Axial slice 103 of 256 of a chest CT (slice 1 is the lowest), reconstructed with the STANDARD kernel at 120 kVp; 1.25 mm slice thickness and 400 mm image width.
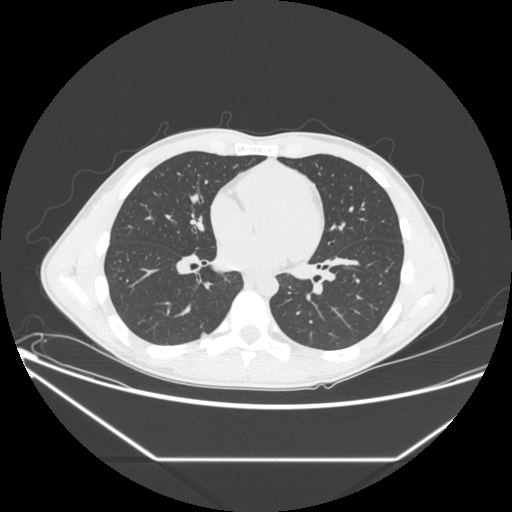
Pulmonary nodule, outlined by one of the four readers. Box on this slice left=200, top=332, right=207, bottom=338, that reader's outline on this slice; longest diameter on this slice 6.7 mm. That reader's ratings, for the whole nodule: texture 5/5 (solid); margin 5/5 (circumscribed); sphericity 3/5 (ovoid); calcification absent; internal structure soft tissue; subtlety 3/5; malignancy likelihood 2/5. Scale key (1–5): texture non-solid→solid, margin indistinct→circumscribed, sphericity linear→round, subtlety extremely subtle→obvious, malignancy likelihood highly unlikely→highly suspicious of cancer. Box edges are in pixels from the top-left corner of the image.